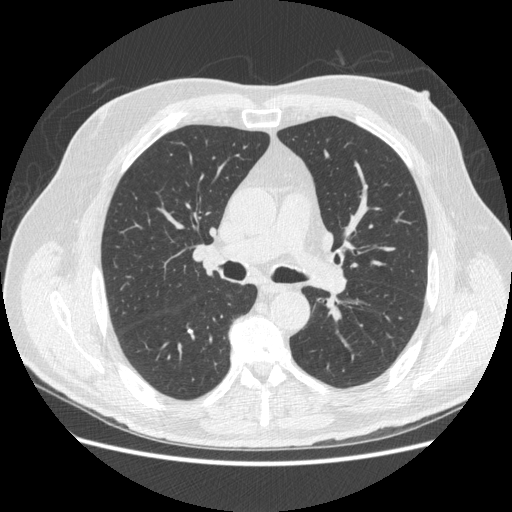
This is axial slice 302 of 503 (slice 1 is the lowest) of a chest CT; the image is 380 mm wide and the slice is 1.25 mm thick. Pulmonary nodule, outlined by all four readers, three of them on this slice. Box on this slice left=188, top=329, right=193, bottom=334, the union of the readers' outlines on this slice; longest diameter on this slice 4.3 mm on average over the three outlines (4.3 mm). Ratings, by the readers' most common answer with dissent counted, for the whole nodule: texture 5/5 (solid) from all four readers; margin 5/5 (circumscribed) from all four readers; sphericity 3/5 (ovoid) by two of four readers; the rest gave 4/5 (one), 5/5 (round) (one); calcification solid calcification from all four readers; internal structure soft tissue from all four readers; subtlety split among the readers: 4/5 (two), 5/5 (two); malignancy likelihood 1/5 from all four readers. Scale key (1–5): texture non-solid→solid, margin indistinct→circumscribed, sphericity linear→round, subtlety extremely subtle→obvious, malignancy likelihood highly unlikely→highly suspicious of cancer. Box edges are in pixels from the top-left corner of the image.
Scan settings: 120 kVp, STANDARD reconstruction kernel.